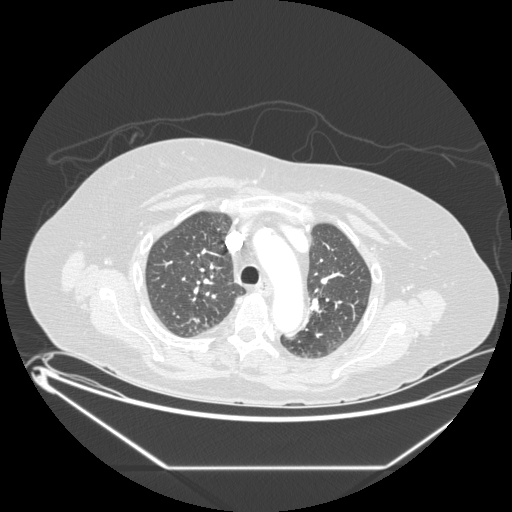
One axial slice (150 of 197, counting up from the lowest) of a chest CT acquired at 120 kVp with the STANDARD kernel; the image is 440 mm wide and the slice is 1.25 mm thick.
Pulmonary nodule, outlined by all four readers, two of them on this slice. Box on this slice left=193, top=317, right=201, bottom=325, the union of the readers' outlines on this slice; median longest diameter on this slice 5.0 mm (readers' outlines 1.9–8.1 mm). Ratings, median across the readers with their spread, for the whole nodule: texture 5/5 (solid) at the median of four readers, spread 4/5 to 5/5 (solid); margin 3.5/5 at the median of four readers, spread 3/5 to 5/5 (circumscribed); sphericity 3.5/5 at the median of four readers, spread 3/5 (ovoid) to 5/5 (round); calcification absent, all four readers agreeing; internal structure soft tissue, all four readers agreeing; subtlety 4.5/5 at the median of four readers, spread 3–5; malignancy likelihood 3/5 at the median of four readers, spread 2–4. Scale key (1–5): texture non-solid→solid, margin indistinct→circumscribed, sphericity linear→round, subtlety extremely subtle→obvious, malignancy likelihood highly unlikely→highly suspicious of cancer. Box edges are in pixels from the top-left corner of the image.